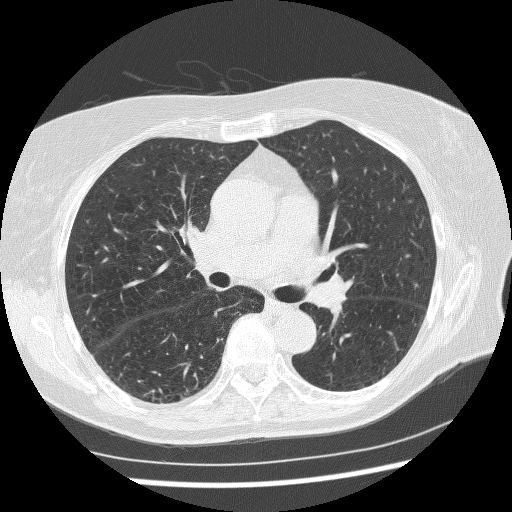
Slice 155/247 of a chest CT, counting up from the lowest; image width 329 mm, slice thickness 1.25 mm. The readers outlined no nodule of 3 mm or more on this slice.
Acquired at 120 kVp and reconstructed with the BONE kernel.